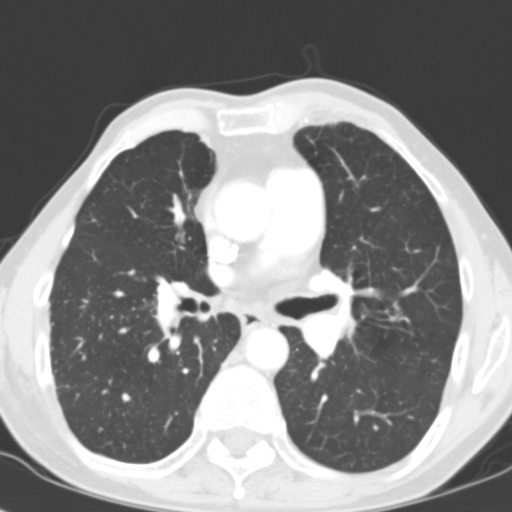
This is axial slice 65 of 116 (slice 1 is the lowest) of a chest CT; the image is 280 mm wide and the slice is 3.00 mm thick. Pulmonary nodule outlined by two of the four readers; box left=122, top=393, right=131, bottom=402 (the union of the readers' outlines on this slice); longest diameter on this slice 5.8 mm on average over the two outlines (5.4–6.2 mm). The readers' prevailing ratings and who disagreed, for the whole nodule: texture split among the readers: 3/5 (part-solid) (one), 5/5 (solid) (one); margin split among the readers: 2/5 (one), 5/5 (circumscribed) (one); sphericity split among the readers: 3/5 (ovoid) (one), 5/5 (round) (one); calcification absent from both readers; internal structure soft tissue from both readers; subtlety split among the readers: 3/5 (one), 5/5 (one); malignancy likelihood split among the readers: 3/5 (one), 4/5 (one). Scale key (1–5): texture non-solid→solid, margin indistinct→circumscribed, sphericity linear→round, subtlety extremely subtle→obvious, malignancy likelihood highly unlikely→highly suspicious of cancer. Box edges are in pixels from the top-left corner of the image.
Tube voltage 120 kVp; convolution kernel B31f.